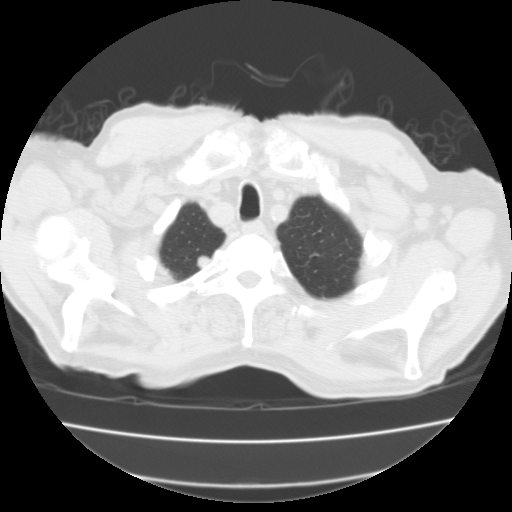
One axial slice (90 of 111, counting up from the lowest) of a chest CT acquired at 135 kVp with the FC01 kernel; the image is 366 mm wide and the slice is 3.00 mm thick.
Pulmonary nodule, outlined by all four readers. Box on this slice left=196, top=255, right=209, bottom=268, the union of the readers' outlines on this slice; median longest diameter on this slice 10.6 mm (readers' outlines 9.9–11.3 mm). Ratings, median across the readers with their spread, for the whole nodule: texture 5/5 (solid), all four readers agreeing; margin 5/5 (circumscribed), all four readers agreeing; sphericity 4/5 at the median of four readers, spread 4/5 to 5/5 (round); calcification absent, all four readers agreeing; internal structure soft tissue from all four readers; median subtlety 5/5 (readers ranged 3–5); median malignancy likelihood 3/5 (readers ranged 2–4). Scale key (1–5): texture non-solid→solid, margin indistinct→circumscribed, sphericity linear→round, subtlety extremely subtle→obvious, malignancy likelihood highly unlikely→highly suspicious of cancer. Box edges are in pixels from the top-left corner of the image.